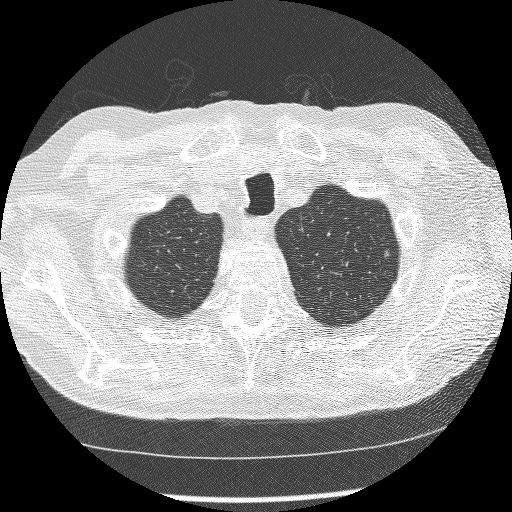
This is axial slice 230 of 250 (slice 1 is the lowest) of a chest CT; the image is 335 mm wide and the slice is 1.25 mm thick. Pulmonary nodule at left=384, top=250, right=388, bottom=257 (box = that reader's outline on this slice), outlined by one of the four readers; longest diameter on this slice 5.0 mm. That reader's ratings, for the whole nodule: texture 3/5 (part-solid); margin 2/5; sphericity 2/5; calcification absent; internal structure soft tissue; subtlety 2/5; malignancy likelihood 3/5. Scale key (1–5): texture non-solid→solid, margin indistinct→circumscribed, sphericity linear→round, subtlety extremely subtle→obvious, malignancy likelihood highly unlikely→highly suspicious of cancer. Box edges are in pixels from the top-left corner of the image.
Scan settings: 120 kVp, BONE reconstruction kernel.